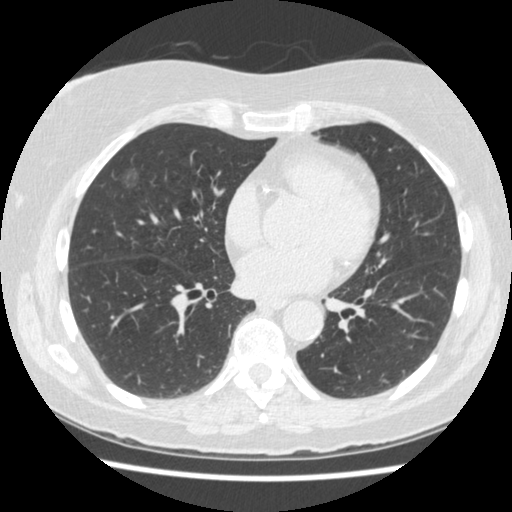
Axial slice 211 of 474 of a chest CT (slice 1 is the lowest), reconstructed with the STANDARD kernel at 120 kVp; 1.25 mm slice thickness and 320 mm image width.
Pulmonary nodule, outlined by all four readers, two of them on this slice. Box on this slice left=121, top=167, right=140, bottom=187, the union of the readers' outlines on this slice; longest diameter on this slice 11.5 mm on average over the two outlines (9.4–13.7 mm). The readers' prevailing ratings and who disagreed, for the whole nodule: texture 3/5 (part-solid) by three of four readers; the rest gave 2/5 (one); most readers (three of four) put margin at 3/5, others 1/5 (indistinct) (one); sphericity split among the readers: 2/5 (one), 3/5 (ovoid) (one), 4/5 (one), 5/5 (round) (one); calcification absent from all four readers; internal structure soft tissue from all four readers; subtlety 5/5 by two of four readers; the rest gave 3/5 (one), 4/5 (one); most readers (three of four) put malignancy likelihood at 5/5, others 3/5 (one). Scale key (1–5): texture non-solid→solid, margin indistinct→circumscribed, sphericity linear→round, subtlety extremely subtle→obvious, malignancy likelihood highly unlikely→highly suspicious of cancer. Box edges are in pixels from the top-left corner of the image.